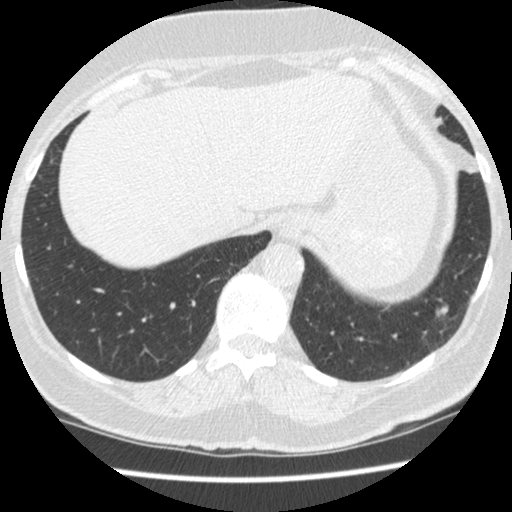
Axial chest CT slice 103 of 481 (counted from the lowest slice); tube voltage 120 kVp, convolution kernel STANDARD; slices 1.25 mm thick, image width 310 mm.
Pulmonary nodule outlined by all four readers; box left=435, top=301, right=449, bottom=317 (the union of the readers' outlines on this slice); longest diameter on this slice 9.8 mm on average over the four outlines (9.2–10.8 mm). The readers' prevailing ratings and who disagreed, for the whole nodule: texture 5/5 (solid), all four readers agreeing; margin split among the readers: 4/5 (two), 5/5 (circumscribed) (two); sphericity 4/5 by three of four readers; the rest gave 5/5 (round) (one); calcification absent, all four readers agreeing; internal structure soft tissue, all four readers agreeing; subtlety 5/5 by three of four readers; the rest gave 4/5 (one); malignancy likelihood split among the readers: 2/5 (one), 3/5 (one), 4/5 (one), 5/5 (one). Scale key (1–5): texture non-solid→solid, margin indistinct→circumscribed, sphericity linear→round, subtlety extremely subtle→obvious, malignancy likelihood highly unlikely→highly suspicious of cancer. Box edges are in pixels from the top-left corner of the image.